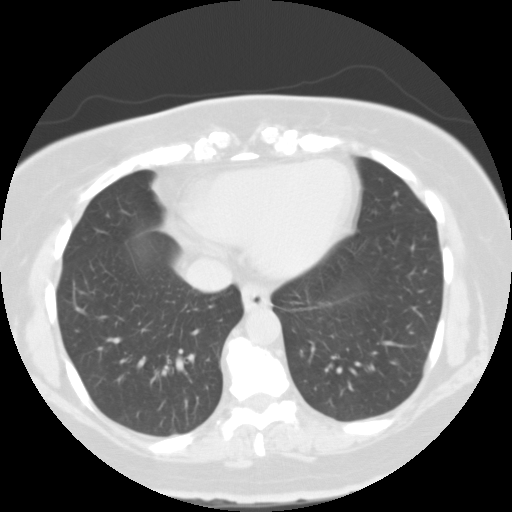
Axial chest CT slice 37 of 105 (counted from the lowest slice); tube voltage 135 kVp, convolution kernel FC01; slices 3.00 mm thick, image width 336 mm.
The readers outlined no nodule of 3 mm or more on this slice.